One axial slice (375 of 541, counting up from the lowest) of a chest CT acquired at 120 kVp with the STANDARD kernel; the image is 300 mm wide and the slice is 1.25 mm thick.
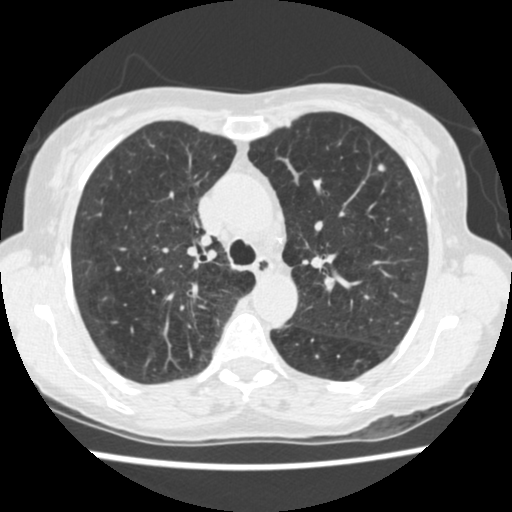
Pulmonary nodule at left=376, top=163, right=386, bottom=173 (box = the union of the readers' outlines on this slice), outlined by all four readers; median longest diameter on this slice 5.8 mm (readers' outlines 4.7–7.5 mm). Ratings, median across the readers with their spread, for the whole nodule: texture 5/5 (solid) at the median of four readers, spread 4/5 to 5/5 (solid); margin 4/5 at the median of four readers, spread 4/5 to 5/5 (circumscribed); median sphericity 3/5 (ovoid) (readers ranged 2/5 to 5/5 (round)); calcification: absent (three), central calcification (one); internal structure soft tissue from all four readers; median subtlety 3.5/5 (readers ranged 3–5); malignancy likelihood 2.5/5 at the median of four readers, spread 1–4. Scale key (1–5): texture non-solid→solid, margin indistinct→circumscribed, sphericity linear→round, subtlety extremely subtle→obvious, malignancy likelihood highly unlikely→highly suspicious of cancer. Box edges are in pixels from the top-left corner of the image.